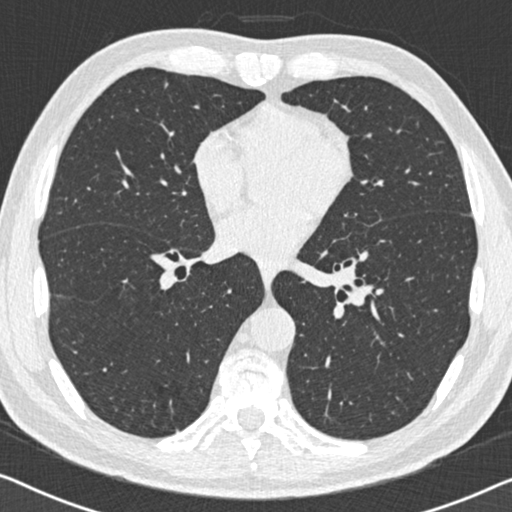
This is axial slice 282 of 558 (slice 1 is the lowest) of a chest CT; the image is 332 mm wide and the slice is 0.75 mm thick. Pulmonary nodule, outlined by two of the four readers. Box on this slice left=165, top=82, right=168, bottom=88, the union of the readers' outlines on this slice; longest diameter on this slice 3.9 mm on average over the two outlines (3.8–4.1 mm). Ratings, by the readers' most common answer with dissent counted, for the whole nodule: texture split among the readers: 4/5 (one), 5/5 (solid) (one); margin split among the readers: 3/5 (one), 4/5 (one); sphericity split among the readers: 3/5 (ovoid) (one), 4/5 (one); calcification absent, both readers agreeing; internal structure soft tissue from both readers; subtlety split among the readers: 3/5 (one), 5/5 (one); malignancy likelihood split among the readers: 2/5 (one), 3/5 (one). Scale key (1–5): texture non-solid→solid, margin indistinct→circumscribed, sphericity linear→round, subtlety extremely subtle→obvious, malignancy likelihood highly unlikely→highly suspicious of cancer. Box edges are in pixels from the top-left corner of the image.
Acquired at 120 kVp and reconstructed with the B30f kernel.